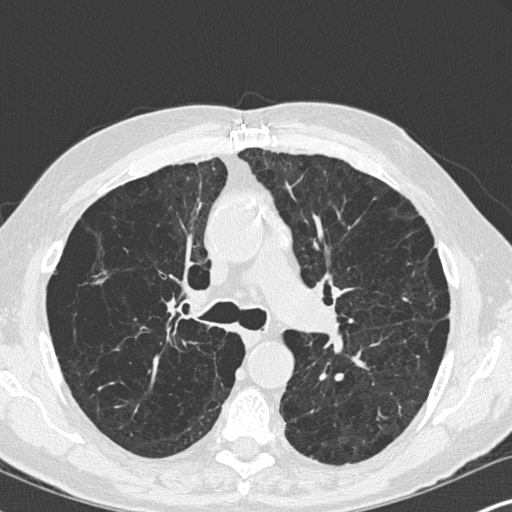
Axial slice 205 of 347 of a chest CT (slice 1 is the lowest), reconstructed with the B45f kernel at 120 kVp; 1.00 mm slice thickness and 320 mm image width.
Pulmonary nodule, outlined by two of the four readers. Box on this slice left=96, top=278, right=106, bottom=284, the union of the readers' outlines on this slice; the two outlines give a longest diameter on this slice between 4.8 and 7.3 mm. Ratings across the readers, for the whole nodule: texture 5/5 (solid), both readers agreeing; margin from 3/5 to 5/5 (circumscribed) across the two readers; sphericity 2/5 from both readers; calcification absent, both readers agreeing; internal structure soft tissue, both readers agreeing; subtlety 3/5, both readers agreeing; malignancy likelihood from 2/5 to 3/5 across the two readers. Scale key (1–5): texture non-solid→solid, margin indistinct→circumscribed, sphericity linear→round, subtlety extremely subtle→obvious, malignancy likelihood highly unlikely→highly suspicious of cancer. Box edges are in pixels from the top-left corner of the image.